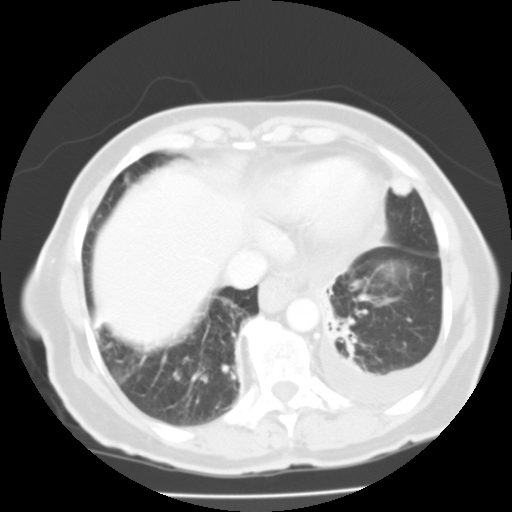
Axial chest CT slice 49 of 119 (counted from the lowest slice); tube voltage 135 kVp, convolution kernel FC01; slices 3.00 mm thick, image width 328 mm.
Pulmonary nodule, outlined by one of the four readers. Box on this slice left=391, top=176, right=412, bottom=197, that reader's outline on this slice; longest diameter on this slice 14.6 mm. That reader's ratings, for the whole nodule: texture 5/5 (solid); margin 4/5; sphericity 4/5; calcification absent; internal structure soft tissue; subtlety 4/5; malignancy likelihood 4/5. Scale key (1–5): texture non-solid→solid, margin indistinct→circumscribed, sphericity linear→round, subtlety extremely subtle→obvious, malignancy likelihood highly unlikely→highly suspicious of cancer. Box edges are in pixels from the top-left corner of the image.